One axial slice (392 of 461, counting up from the lowest) of a chest CT acquired at 120 kVp with the STANDARD kernel; the image is 330 mm wide and the slice is 1.25 mm thick.
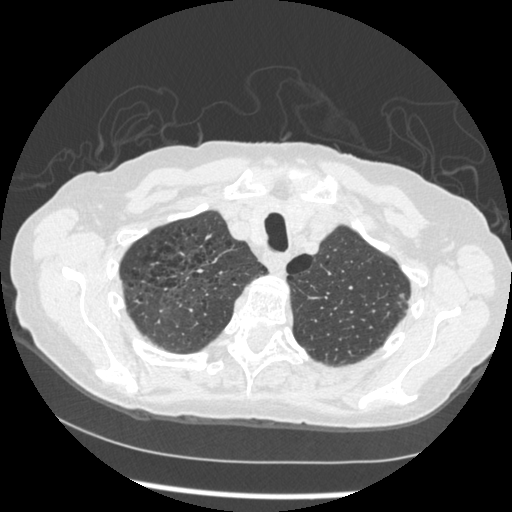
Pulmonary nodule at left=400, top=294, right=404, bottom=298 (box = the one reader's outline on this slice), outlined by all four readers, one of them on this slice; longest diameter on this slice 3.6 mm. The readers' prevailing ratings and who disagreed, for the whole nodule: most readers (three of four) put texture at 5/5 (solid), others 3/5 (part-solid) (one); margin 4/5 by two of four readers; the rest gave 2/5 (one), 5/5 (circumscribed) (one); sphericity 4/5 by two of four readers; the rest gave 2/5 (one), 5/5 (round) (one); calcification absent, all four readers agreeing; internal structure soft tissue from all four readers; subtlety 5/5 by two of four readers; the rest gave 3/5 (one), 4/5 (one); malignancy likelihood 3/5 by two of four readers; the rest gave 2/5 (one), 4/5 (one). Scale key (1–5): texture non-solid→solid, margin indistinct→circumscribed, sphericity linear→round, subtlety extremely subtle→obvious, malignancy likelihood highly unlikely→highly suspicious of cancer. Box edges are in pixels from the top-left corner of the image.